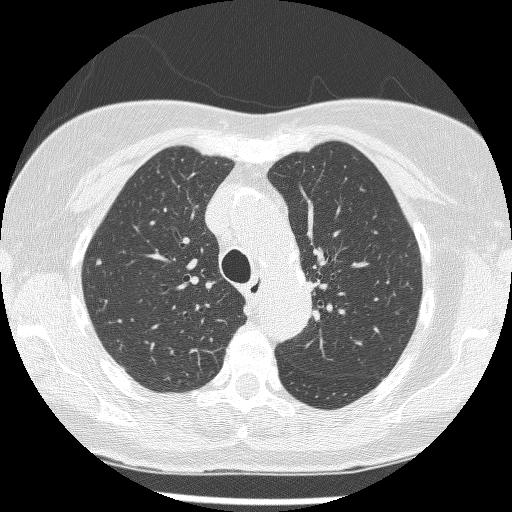
Axial chest CT slice 187 of 241 (counted from the lowest slice); tube voltage 120 kVp, convolution kernel BONE; slices 1.25 mm thick, image width 302 mm.
Two pulmonary nodules are outlined on this slice; from the image's left to its right: (1) Pulmonary nodule outlined by one of the four readers; box left=96, top=258, right=102, bottom=266 (that reader's outline on this slice); longest diameter on this slice 5.3 mm. That reader's ratings, for the whole nodule: texture 3/5 (part-solid); margin 1/5 (indistinct); sphericity 4/5; calcification absent; internal structure soft tissue; subtlety 3/5; malignancy likelihood 3/5. (2) Pulmonary nodule at left=119, top=366, right=126, bottom=370 (box = that reader's outline on this slice), outlined by one of the four readers; longest diameter on this slice 4.8 mm. That reader's ratings, for the whole nodule: texture 3/5 (part-solid); margin 1/5 (indistinct); sphericity 3/5 (ovoid); calcification absent; internal structure soft tissue; subtlety 3/5; malignancy likelihood 3/5. Scale key (1–5): texture non-solid→solid, margin indistinct→circumscribed, sphericity linear→round, subtlety extremely subtle→obvious, malignancy likelihood highly unlikely→highly suspicious of cancer. Box edges are in pixels from the top-left corner of the image.